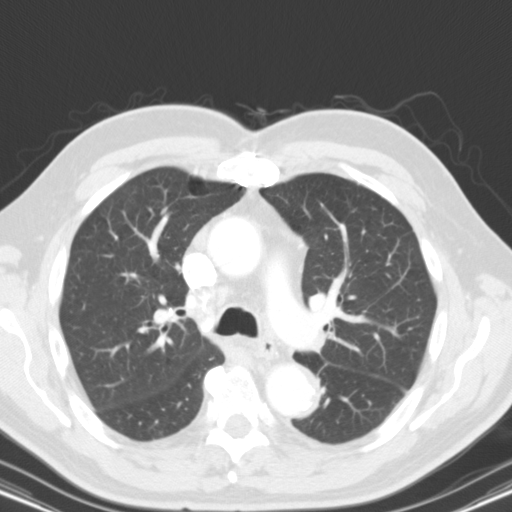
Chest CT, axial plane, 130 kVp, kernel B31s. Slice 78/116 from the bottom of the scan; thickness 3.00 mm; image width 342 mm.
This slice carries no reader outline of a nodule 3 mm or larger.